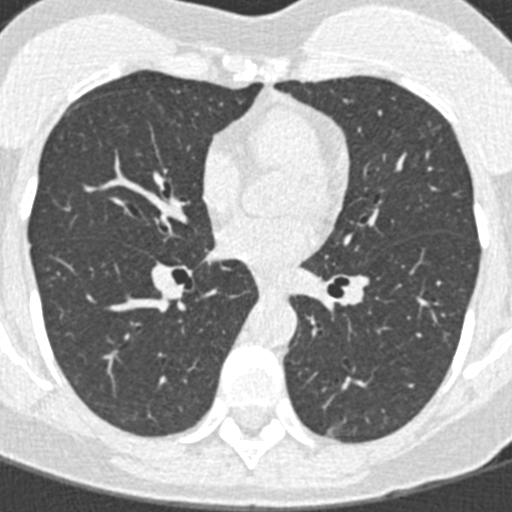
Axial chest CT slice 179 of 376 (counted from the lowest slice); tube voltage 120 kVp, convolution kernel B30f; slices 0.75 mm thick, image width 236 mm.
Pulmonary nodule, outlined by one of the four readers. Box on this slice left=325, top=421, right=342, bottom=438, that reader's outline on this slice; longest diameter on this slice 10.1 mm. Ratings by that reader, for the whole nodule: texture 4/5; margin 1/5 (indistinct); sphericity 3/5 (ovoid); calcification absent; internal structure soft tissue; subtlety 5/5; malignancy likelihood 2/5. Scale key (1–5): texture non-solid→solid, margin indistinct→circumscribed, sphericity linear→round, subtlety extremely subtle→obvious, malignancy likelihood highly unlikely→highly suspicious of cancer. Box edges are in pixels from the top-left corner of the image.